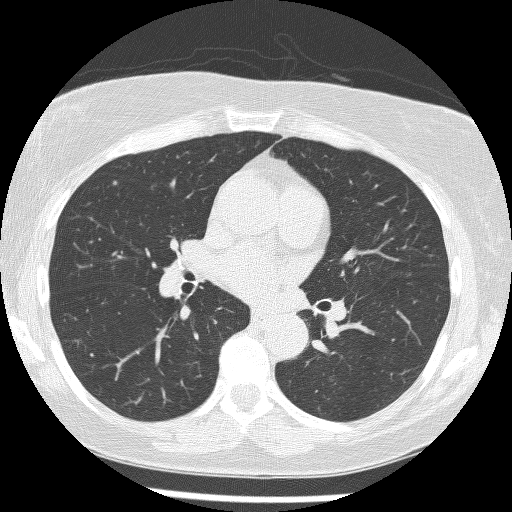
Slice 128/241 of a chest CT, counting up from the lowest; image width 300 mm, slice thickness 1.25 mm. Pulmonary nodule, outlined by one of the four readers. Box on this slice left=112, top=180, right=117, bottom=185, that reader's outline on this slice; longest diameter on this slice 3.4 mm. Ratings by that reader, for the whole nodule: texture 5/5 (solid); margin 5/5 (circumscribed); sphericity 5/5 (round); calcification absent; internal structure soft tissue; subtlety 4/5; malignancy likelihood 1/5. Scale key (1–5): texture non-solid→solid, margin indistinct→circumscribed, sphericity linear→round, subtlety extremely subtle→obvious, malignancy likelihood highly unlikely→highly suspicious of cancer. Box edges are in pixels from the top-left corner of the image.
Tube voltage 120 kVp; convolution kernel BONE.